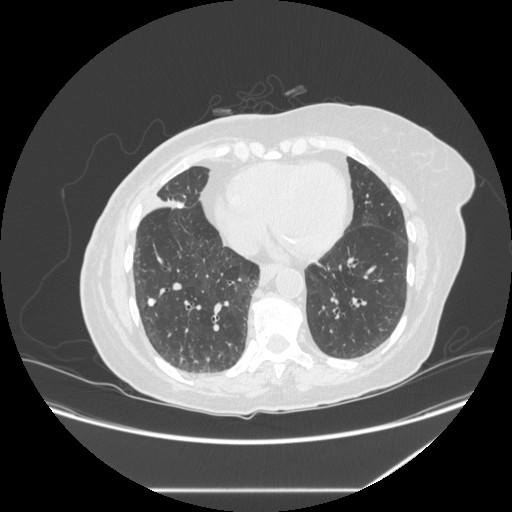
Chest CT, axial plane, 120 kVp, kernel STANDARD. Slice 120/281 from the bottom of the scan; thickness 1.25 mm; image width 418 mm.
Pulmonary nodule, outlined by all four readers. Box on this slice left=147, top=298, right=156, bottom=307, the union of the readers' outlines on this slice; median longest diameter on this slice 7.4 mm (readers' outlines 6.7–8.0 mm). Ratings, median across the readers with their spread, for the whole nodule: texture 5/5 (solid) from all four readers; margin 5/5 (circumscribed), all four readers agreeing; sphericity 4.5/5 at the median of four readers, spread 4/5 to 5/5 (round); calcification: solid calcification (three), absent (one); internal structure soft tissue, all four readers agreeing; median subtlety 4/5 (readers ranged 4–5); median malignancy likelihood 1/5 (readers ranged 1–3). Scale key (1–5): texture non-solid→solid, margin indistinct→circumscribed, sphericity linear→round, subtlety extremely subtle→obvious, malignancy likelihood highly unlikely→highly suspicious of cancer. Box edges are in pixels from the top-left corner of the image.